One axial slice (184 of 522, counting up from the lowest) of a chest CT acquired at 120 kVp with the STANDARD kernel; the image is 360 mm wide and the slice is 1.25 mm thick.
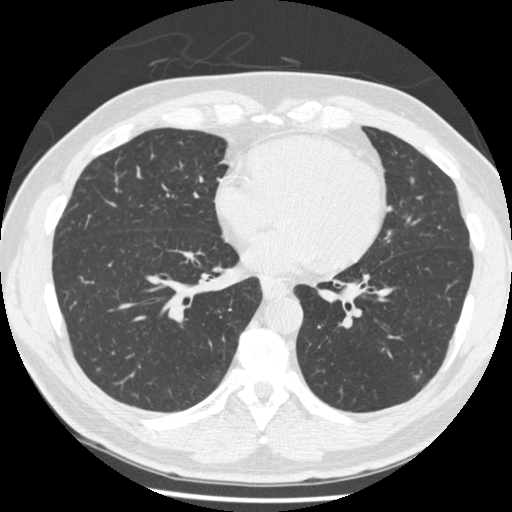
No nodule of 3 mm or larger was outlined by any of the four readers on this slice.